Axial chest CT slice 107 of 347 (counted from the lowest slice); tube voltage 120 kVp, convolution kernel B45f; slices 1.00 mm thick, image width 320 mm.
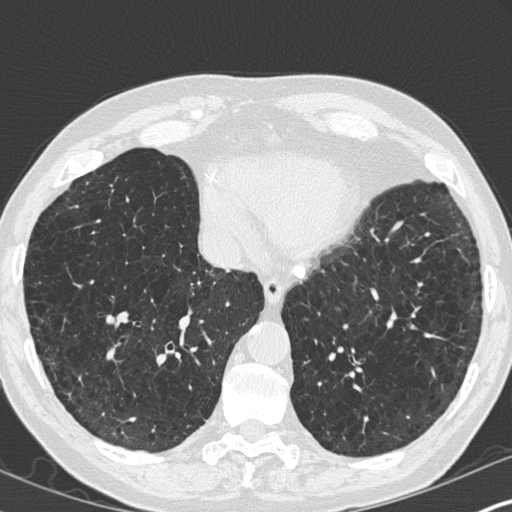
Pulmonary nodule at left=303, top=359, right=310, bottom=365 (box = the one reader's outline on this slice), outlined by two of the four readers, one of them on this slice; longest diameter on this slice 5.4 mm. Ratings across the readers, for the whole nodule: texture 5/5 (solid), both readers agreeing; margin from 4/5 to 5/5 (circumscribed) across the two readers; sphericity from 3/5 (ovoid) to 4/5 across the two readers; calcification solid calcification, both readers agreeing; internal structure soft tissue from both readers; subtlety 5/5, both readers agreeing; malignancy likelihood 1/5 from both readers. Scale key (1–5): texture non-solid→solid, margin indistinct→circumscribed, sphericity linear→round, subtlety extremely subtle→obvious, malignancy likelihood highly unlikely→highly suspicious of cancer. Box edges are in pixels from the top-left corner of the image.